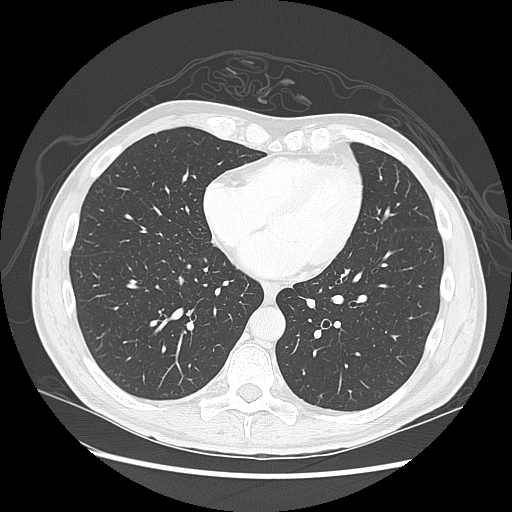
This is axial slice 67 of 147 (slice 1 is the lowest) of a chest CT; the image is 380 mm wide and the slice is 2.50 mm thick. The readers outlined no nodule of 3 mm or more on this slice.
Acquired at 120 kVp and reconstructed with the LUNG kernel.